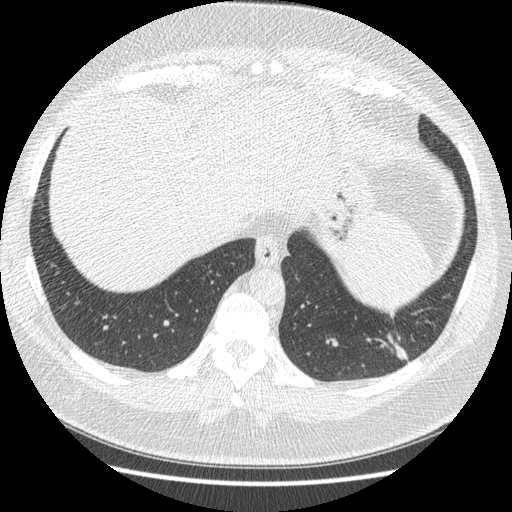
Axial chest CT slice 66 of 421 (counted from the lowest slice); tube voltage 120 kVp, convolution kernel STANDARD; slices 1.25 mm thick, image width 360 mm.
Pulmonary nodule outlined four times (the source holds four more outlines, not used); box left=377, top=311, right=408, bottom=361 (the union of the readers' outlines on this slice); longest diameter on this slice 22.5 mm on average over the four outlines (10.5–36.3 mm). Ratings, by the readers' most common answer with dissent counted, for the whole nodule: texture 5/5 (solid) by three of four readers; the rest gave 4/5 (one); most readers (three of four) put margin at 4/5, others 3/5 (one); sphericity 2/5 by two of four readers; the rest gave 3/5 (ovoid) (one), 4/5 (one); calcification absent from all four readers; internal structure soft tissue from all four readers; subtlety 5/5 by three of four readers; the rest gave 4/5 (one); malignancy likelihood split among the readers: 2/5 (one), 3/5 (one), 4/5 (one), 5/5 (one). Scale key (1–5): texture non-solid→solid, margin indistinct→circumscribed, sphericity linear→round, subtlety extremely subtle→obvious, malignancy likelihood highly unlikely→highly suspicious of cancer. Box edges are in pixels from the top-left corner of the image.